Chest CT, axial plane, 120 kVp, kernel B. Slice 144/263 from the bottom of the scan; thickness 2.00 mm; image width 340 mm.
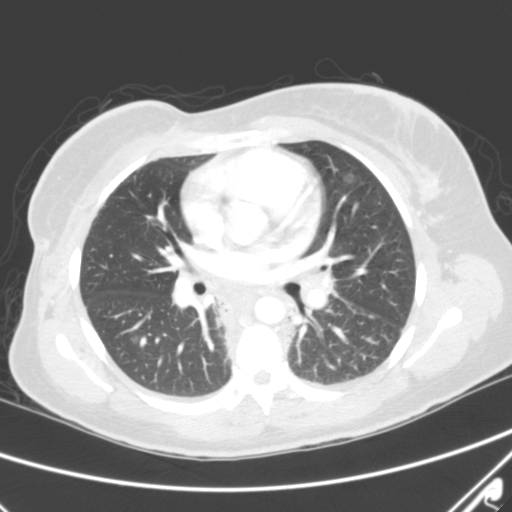
Pulmonary nodule, outlined two times (the source holds three more outlines, not used). Box on this slice left=131, top=333, right=139, bottom=345, the union of the readers' outlines on this slice; longest diameter on this slice 7.0 mm on average over the two outlines (5.4–8.7 mm). Ratings, by the readers' most common answer with dissent counted, for the whole nodule: texture split among the readers: 1/5 (non-solid) (one), 3/5 (part-solid) (one); margin split among the readers: 2/5 (one), 3/5 (one); sphericity split among the readers: 3/5 (ovoid) (one), 4/5 (one); calcification absent, both readers agreeing; internal structure soft tissue, both readers agreeing; subtlety 3/5, both readers agreeing; malignancy likelihood split among the readers: 2/5 (one), 4/5 (one). Scale key (1–5): texture non-solid→solid, margin indistinct→circumscribed, sphericity linear→round, subtlety extremely subtle→obvious, malignancy likelihood highly unlikely→highly suspicious of cancer. Box edges are in pixels from the top-left corner of the image.